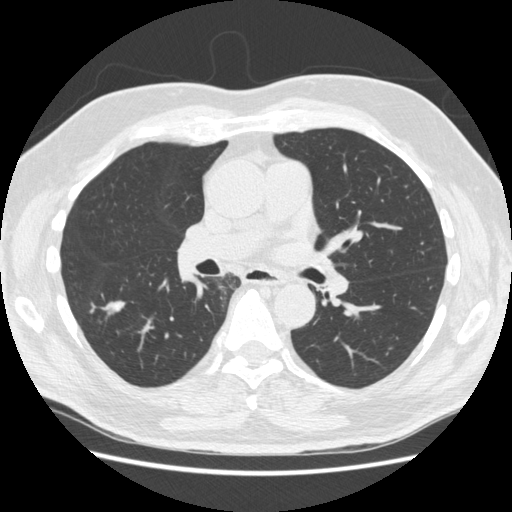
This is axial slice 286 of 557 (slice 1 is the lowest) of a chest CT; the image is 360 mm wide and the slice is 1.25 mm thick. Pulmonary nodule at left=99, top=300, right=126, bottom=317 (box = the union of the readers' outlines on this slice), outlined by all four readers; longest diameter on this slice 17.1 mm on average over the four outlines (15.2–18.9 mm). Ratings, by the readers' most common answer with dissent counted, for the whole nodule: most readers (three of four) put texture at 5/5 (solid), others 4/5 (one); margin 3/5 by two of four readers; the rest gave 4/5 (one), 5/5 (circumscribed) (one); sphericity 3/5 (ovoid) by three of four readers; the rest gave 2/5 (one); calcification absent from all four readers; internal structure soft tissue, all four readers agreeing; subtlety 5/5 by three of four readers; the rest gave 4/5 (one); malignancy likelihood 4/5 by two of four readers; the rest gave 2/5 (one), 5/5 (one). Scale key (1–5): texture non-solid→solid, margin indistinct→circumscribed, sphericity linear→round, subtlety extremely subtle→obvious, malignancy likelihood highly unlikely→highly suspicious of cancer. Box edges are in pixels from the top-left corner of the image.
Scan settings: 120 kVp, STANDARD reconstruction kernel.